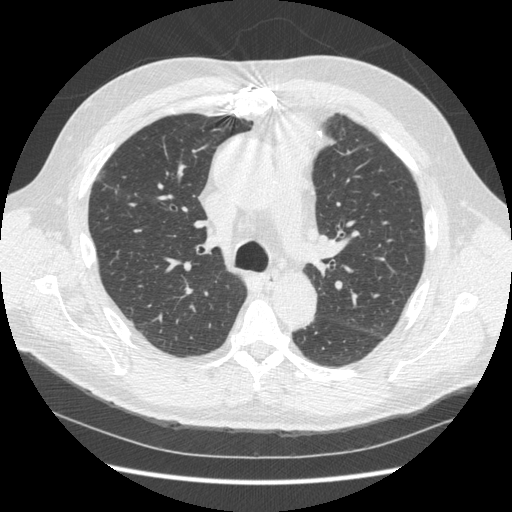
Chest CT, axial plane, 120 kVp, kernel STANDARD. Slice 225/369 from the bottom of the scan; thickness 1.25 mm; image width 360 mm.
Pulmonary nodule outlined by one of the four readers; box left=97, top=170, right=104, bottom=180 (that reader's outline on this slice); longest diameter on this slice 8.2 mm. That reader's ratings, for the whole nodule: texture 1/5 (non-solid); margin 1/5 (indistinct); sphericity 3/5 (ovoid); calcification absent; internal structure soft tissue; subtlety 3/5; malignancy likelihood 3/5. Scale key (1–5): texture non-solid→solid, margin indistinct→circumscribed, sphericity linear→round, subtlety extremely subtle→obvious, malignancy likelihood highly unlikely→highly suspicious of cancer. Box edges are in pixels from the top-left corner of the image.